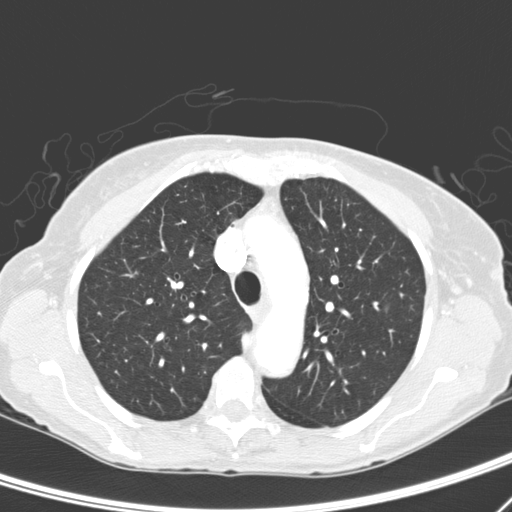
Axial chest CT slice 211 of 276 (counted from the lowest slice); tube voltage 120 kVp, convolution kernel D; slices 2.00 mm thick, image width 316 mm.
Pulmonary nodule outlined by three of the four readers; box left=383, top=303, right=390, bottom=313 (the union of the readers' outlines on this slice); longest diameter on this slice 5.1 mm on average over the three outlines (3.6–6.9 mm). Ratings, by the readers' most common answer with dissent counted, for the whole nodule: texture split among the readers: 1/5 (non-solid) (one), 4/5 (one), 5/5 (solid) (one); margin split among the readers: 2/5 (one), 3/5 (one), 5/5 (circumscribed) (one); sphericity 4/5 by two of three readers; the rest gave 3/5 (ovoid) (one); calcification absent, all three readers agreeing; internal structure soft tissue from all three readers; subtlety split among the readers: 2/5 (one), 3/5 (one), 4/5 (one); malignancy likelihood 3/5 by two of three readers; the rest gave 1/5 (one). Scale key (1–5): texture non-solid→solid, margin indistinct→circumscribed, sphericity linear→round, subtlety extremely subtle→obvious, malignancy likelihood highly unlikely→highly suspicious of cancer. Box edges are in pixels from the top-left corner of the image.